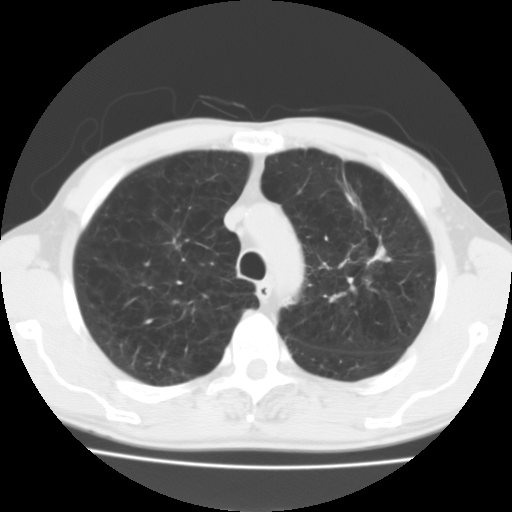
Axial chest CT slice 93 of 124 (counted from the lowest slice); tube voltage 135 kVp, convolution kernel FC01; slices 3.00 mm thick, image width 344 mm.
Pulmonary nodule, outlined by one of the four readers. Box on this slice left=367, top=246, right=385, bottom=265, that reader's outline on this slice; longest diameter on this slice 16.2 mm. Ratings by that reader, for the whole nodule: texture 5/5 (solid); margin 3/5; sphericity 2/5; calcification absent; internal structure soft tissue; subtlety 5/5; malignancy likelihood 3/5. Scale key (1–5): texture non-solid→solid, margin indistinct→circumscribed, sphericity linear→round, subtlety extremely subtle→obvious, malignancy likelihood highly unlikely→highly suspicious of cancer. Box edges are in pixels from the top-left corner of the image.